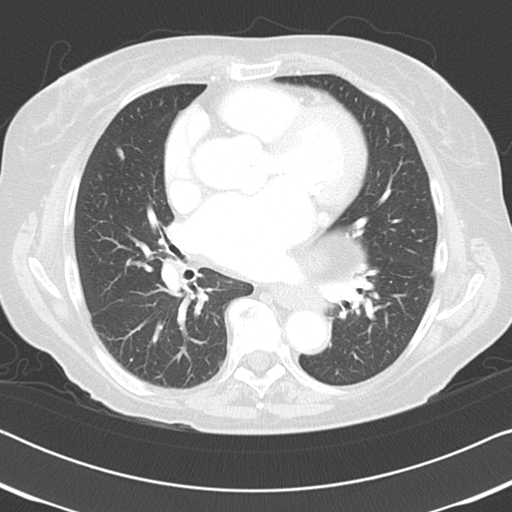
Slice 53/96 of a chest CT, counting up from the lowest; image width 330 mm, slice thickness 3.00 mm. Two pulmonary nodules on this slice, listed from the image's left to its right. (1) Pulmonary nodule at left=116, top=147, right=125, bottom=160 (box = the union of the readers' outlines on this slice), outlined by two of the four readers; median longest diameter on this slice 8.5 mm (readers' outlines 7.2–9.8 mm). Median ratings and the readers' spread, for the whole nodule: median texture 4.5/5 (readers ranged 4/5 to 5/5 (solid)); median margin 4/5 (readers ranged 3/5 to 5/5 (circumscribed)); median sphericity 2.5/5 (readers ranged 2/5 to 3/5 (ovoid)); calcification absent from both readers; internal structure soft tissue from both readers; subtlety 3.5/5 at the median of two readers, spread 3–4; malignancy likelihood 2/5 at the median of two readers, spread 1–3. (2) Pulmonary nodule at left=217, top=360, right=223, bottom=366 (box = the union of the readers' outlines on this slice), outlined by all four readers; longest diameter on this slice 2.7 mm on average over the four outlines (1.8–5.5 mm). Ratings, by the readers' most common answer with dissent counted, for the whole nodule: texture 5/5 (solid), all four readers agreeing; margin 5/5 (circumscribed) from all four readers; most readers (three of four) put sphericity at 3/5 (ovoid), others 5/5 (round) (one); calcification absent from all four readers; internal structure soft tissue, all four readers agreeing; subtlety 4/5 by two of four readers; the rest gave 3/5 (one), 5/5 (one); malignancy likelihood 3/5 by three of four readers; the rest gave 2/5 (one). Scale key (1–5): texture non-solid→solid, margin indistinct→circumscribed, sphericity linear→round, subtlety extremely subtle→obvious, malignancy likelihood highly unlikely→highly suspicious of cancer. Box edges are in pixels from the top-left corner of the image.
Scan settings: 120 kVp, B45f reconstruction kernel.